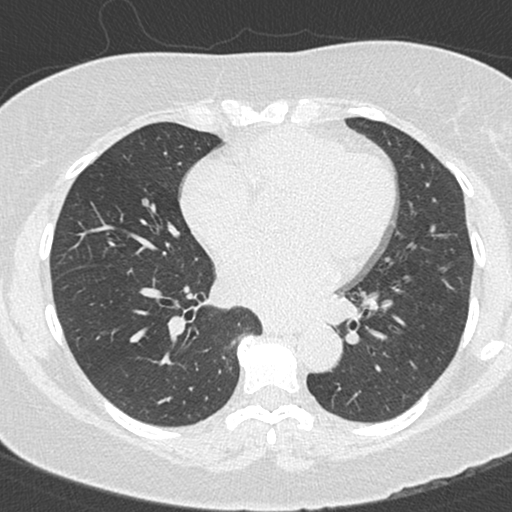
Axial slice 177 of 327 of a chest CT (slice 1 is the lowest), reconstructed with the B45f kernel at 120 kVp; 1.00 mm slice thickness and 280 mm image width.
Pulmonary nodule outlined by one of the four readers; box left=142, top=198, right=149, bottom=207 (that reader's outline on this slice); longest diameter on this slice 5.4 mm. Ratings by that reader, for the whole nodule: texture 5/5 (solid); margin 5/5 (circumscribed); sphericity 5/5 (round); calcification absent; internal structure soft tissue; subtlety 2/5; malignancy likelihood 3/5. Scale key (1–5): texture non-solid→solid, margin indistinct→circumscribed, sphericity linear→round, subtlety extremely subtle→obvious, malignancy likelihood highly unlikely→highly suspicious of cancer. Box edges are in pixels from the top-left corner of the image.